One axial slice (250 of 347, counting up from the lowest) of a chest CT acquired at 120 kVp with the B45f kernel; the image is 320 mm wide and the slice is 1.00 mm thick.
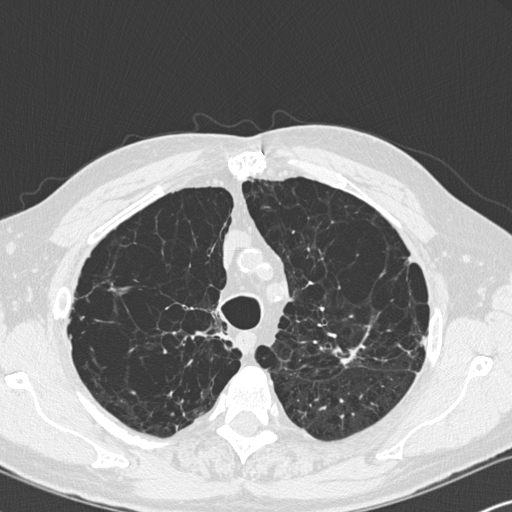
Pulmonary nodule at left=340, top=349, right=356, bottom=364 (box = that reader's outline on this slice), outlined by one of the four readers; longest diameter on this slice 12.4 mm. That reader's ratings, for the whole nodule: texture 5/5 (solid); margin 4/5; sphericity 3/5 (ovoid); calcification absent; internal structure soft tissue; subtlety 5/5; malignancy likelihood 4/5. Scale key (1–5): texture non-solid→solid, margin indistinct→circumscribed, sphericity linear→round, subtlety extremely subtle→obvious, malignancy likelihood highly unlikely→highly suspicious of cancer. Box edges are in pixels from the top-left corner of the image.